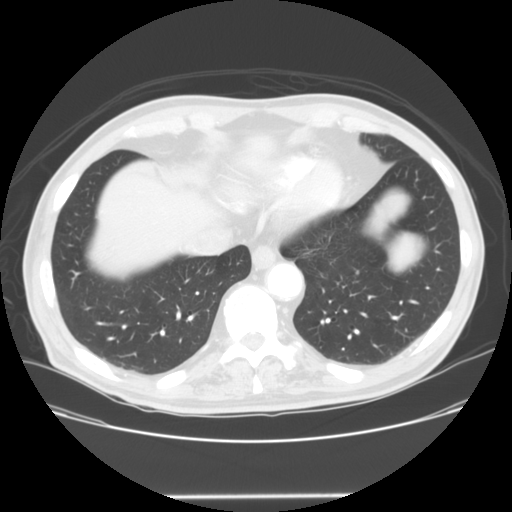
This is axial slice 37 of 128 (slice 1 is the lowest) of a chest CT; the image is 380 mm wide and the slice is 2.50 mm thick. Pulmonary nodule at left=356, top=270, right=359, bottom=275 (box = the union of the readers' outlines on this slice), outlined by two of the four readers; longest diameter on this slice 2.5 mm on average over the two outlines (1.0–4.0 mm). The readers' prevailing ratings and who disagreed, for the whole nodule: texture 5/5 (solid) from both readers; margin 5/5 (circumscribed) from both readers; sphericity split among the readers: 2/5 (one), 5/5 (round) (one); calcification solid calcification from both readers; internal structure soft tissue, both readers agreeing; subtlety 5/5 from both readers; malignancy likelihood 1/5, both readers agreeing. Scale key (1–5): texture non-solid→solid, margin indistinct→circumscribed, sphericity linear→round, subtlety extremely subtle→obvious, malignancy likelihood highly unlikely→highly suspicious of cancer. Box edges are in pixels from the top-left corner of the image.
Acquired at 120 kVp and reconstructed with the STANDARD kernel.